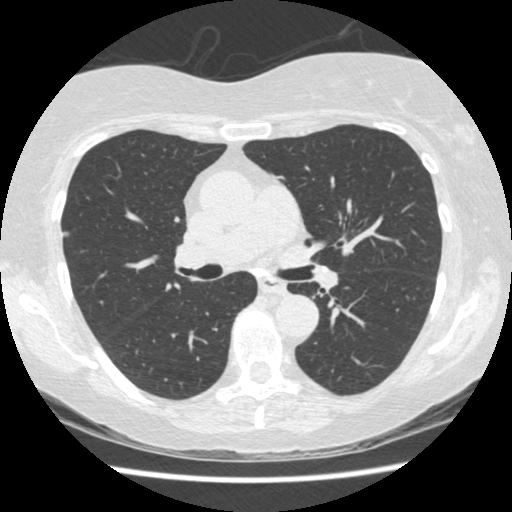
One axial slice (248 of 458, counting up from the lowest) of a chest CT acquired at 120 kVp with the STANDARD kernel; the image is 320 mm wide and the slice is 1.25 mm thick.
Pulmonary nodule outlined by two of the four readers; box left=62, top=231, right=69, bottom=236 (the union of the readers' outlines on this slice); longest diameter on this slice 4.7 mm on average over the two outlines (4.0–5.4 mm). Ratings, by the readers' most common answer with dissent counted, for the whole nodule: texture split among the readers: 2/5 (one), 5/5 (solid) (one); margin split among the readers: 2/5 (one), 5/5 (circumscribed) (one); sphericity split among the readers: 3/5 (ovoid) (one), 4/5 (one); calcification absent from both readers; internal structure soft tissue, both readers agreeing; subtlety split among the readers: 3/5 (one), 4/5 (one); malignancy likelihood split among the readers: 2/5 (one), 3/5 (one). Scale key (1–5): texture non-solid→solid, margin indistinct→circumscribed, sphericity linear→round, subtlety extremely subtle→obvious, malignancy likelihood highly unlikely→highly suspicious of cancer. Box edges are in pixels from the top-left corner of the image.